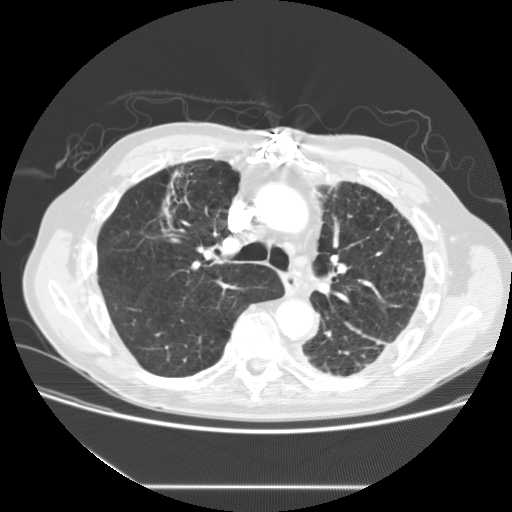
Chest CT, axial plane, 120 kVp, kernel STANDARD. Slice 102/149 from the bottom of the scan; thickness 2.50 mm; image width 380 mm.
None of the four readers outlined a nodule of 3 mm or more on this slice.